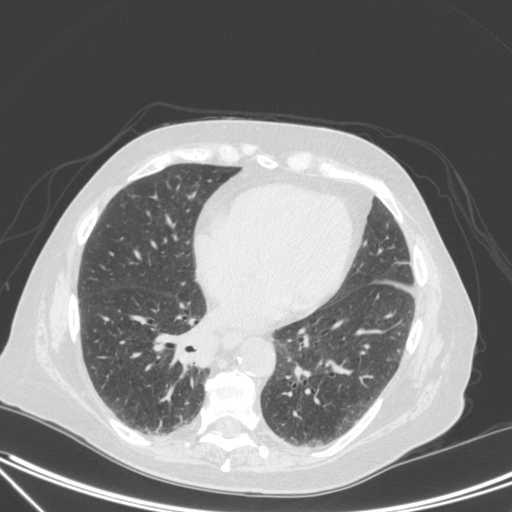
This is axial slice 122 of 350 (slice 1 is the lowest) of a chest CT; the image is 371 mm wide and the slice is 1.50 mm thick. Pulmonary nodule, outlined by one of the four readers. Box on this slice left=195, top=336, right=218, bottom=366, that reader's outline on this slice; longest diameter on this slice 26.8 mm. Ratings by that reader, for the whole nodule: texture 5/5 (solid); margin 3/5; sphericity 3/5 (ovoid); calcification absent; internal structure soft tissue; subtlety 5/5; malignancy likelihood 4/5. Scale key (1–5): texture non-solid→solid, margin indistinct→circumscribed, sphericity linear→round, subtlety extremely subtle→obvious, malignancy likelihood highly unlikely→highly suspicious of cancer. Box edges are in pixels from the top-left corner of the image.
Acquired at 120 kVp and reconstructed with the C kernel.